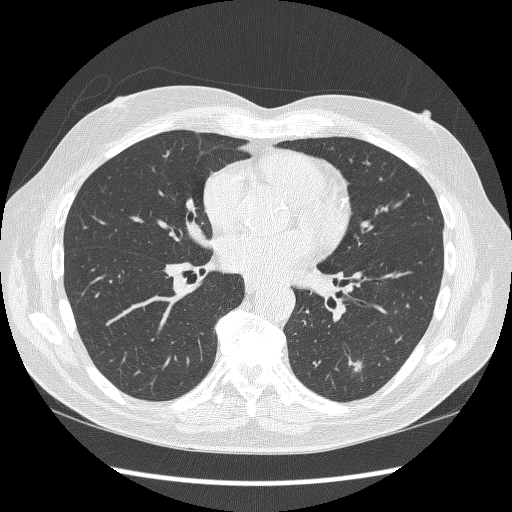
Chest CT, axial plane, 120 kVp, kernel BONE. Slice 163/298 from the bottom of the scan; thickness 1.25 mm; image width 368 mm.
Pulmonary nodule outlined by three of the four readers; box left=352, top=360, right=363, bottom=374 (the union of the readers' outlines on this slice); longest diameter on this slice 7.8–11.3 mm across the three outlines. The readers' ratings, as ranges where they differ, for the whole nodule: texture from 3/5 (part-solid) to 5/5 (solid) across the three readers; margin from 2/5 to 4/5 across the three readers; sphericity from 2/5 to 3/5 (ovoid) across the three readers; calcification absent, all three readers agreeing; internal structure soft tissue from all three readers; subtlety rated between 3 and 4 out of 5 by the three readers; malignancy likelihood rated between 2 and 4 out of 5 by the three readers. Scale key (1–5): texture non-solid→solid, margin indistinct→circumscribed, sphericity linear→round, subtlety extremely subtle→obvious, malignancy likelihood highly unlikely→highly suspicious of cancer. Box edges are in pixels from the top-left corner of the image.